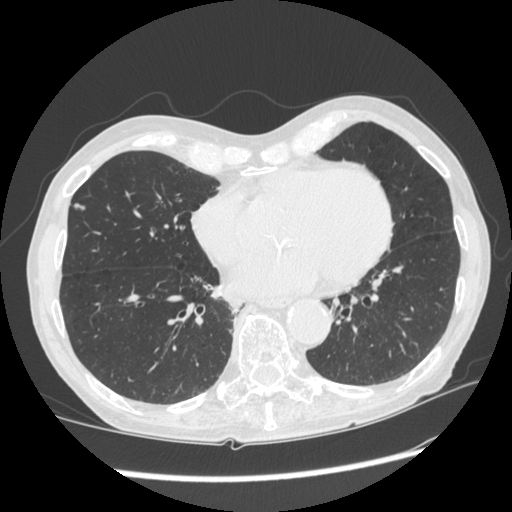
Chest CT, axial plane, 120 kVp, kernel STANDARD. Slice 109/301 from the bottom of the scan; thickness 1.25 mm; image width 350 mm.
Pulmonary nodule, outlined by all four readers. Box on this slice left=73, top=203, right=86, bottom=211, the union of the readers' outlines on this slice; median longest diameter on this slice 8.6 mm (readers' outlines 8.5–9.5 mm). Ratings, median across the readers with their spread, for the whole nodule: texture 5/5 (solid) at the median of four readers, spread 3/5 (part-solid) to 5/5 (solid); margin 4/5 at the median of four readers, spread 2/5 to 5/5 (circumscribed); sphericity 2/5 at the median of four readers, spread 2/5 to 4/5; calcification absent, all four readers agreeing; internal structure soft tissue, all four readers agreeing; subtlety 4/5 at the median of four readers, spread 3–4; median malignancy likelihood 2.5/5 (readers ranged 2–3). Scale key (1–5): texture non-solid→solid, margin indistinct→circumscribed, sphericity linear→round, subtlety extremely subtle→obvious, malignancy likelihood highly unlikely→highly suspicious of cancer. Box edges are in pixels from the top-left corner of the image.